Axial slice 332 of 458 of a chest CT (slice 1 is the lowest), reconstructed with the STANDARD kernel at 120 kVp; 1.25 mm slice thickness and 320 mm image width.
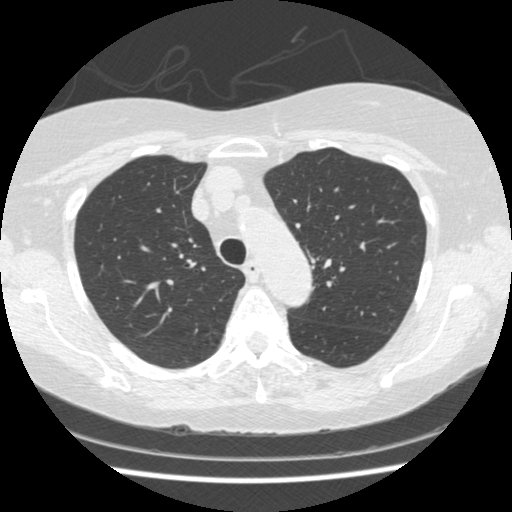
None of the four readers outlined a nodule of 3 mm or more on this slice.